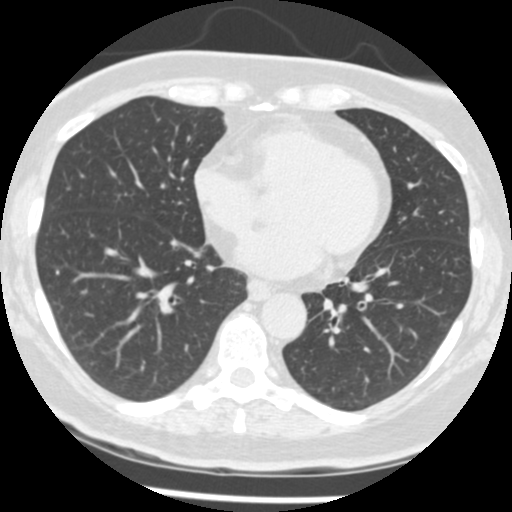
Axial chest CT slice 181 of 433 (counted from the lowest slice); tube voltage 120 kVp, convolution kernel STANDARD; slices 1.25 mm thick, image width 280 mm.
Pulmonary nodule outlined by one of the four readers; box left=56, top=270, right=60, bottom=275 (that reader's outline on this slice); longest diameter on this slice 3.2 mm. That reader's ratings, for the whole nodule: texture 5/5 (solid); margin 5/5 (circumscribed); sphericity 5/5 (round); calcification solid calcification; internal structure soft tissue; subtlety 5/5; malignancy likelihood 1/5. Scale key (1–5): texture non-solid→solid, margin indistinct→circumscribed, sphericity linear→round, subtlety extremely subtle→obvious, malignancy likelihood highly unlikely→highly suspicious of cancer. Box edges are in pixels from the top-left corner of the image.